One axial slice (105 of 133, counting up from the lowest) of a chest CT acquired at 120 kVp with the STANDARD kernel; the image is 340 mm wide and the slice is 2.50 mm thick.
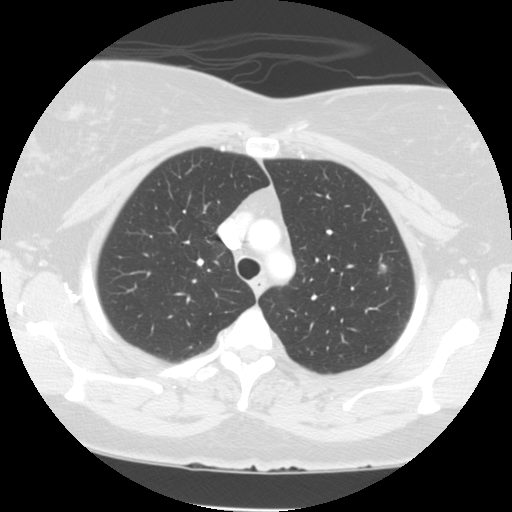
Pulmonary nodule outlined by two of the four readers; box left=379, top=263, right=387, bottom=274 (the union of the readers' outlines on this slice); longest diameter on this slice 6.9 mm on average over the two outlines (5.7–8.0 mm). The readers' prevailing ratings and who disagreed, for the whole nodule: texture split among the readers: 2/5 (one), 5/5 (solid) (one); margin split among the readers: 3/5 (one), 4/5 (one); sphericity 3/5 (ovoid) from both readers; calcification absent, both readers agreeing; internal structure soft tissue, both readers agreeing; subtlety split among the readers: 3/5 (one), 4/5 (one); malignancy likelihood 3/5, both readers agreeing. Scale key (1–5): texture non-solid→solid, margin indistinct→circumscribed, sphericity linear→round, subtlety extremely subtle→obvious, malignancy likelihood highly unlikely→highly suspicious of cancer. Box edges are in pixels from the top-left corner of the image.